Chest CT, axial plane, 120 kVp, kernel BONE. Slice 199/241 from the bottom of the scan; thickness 1.25 mm; image width 312 mm.
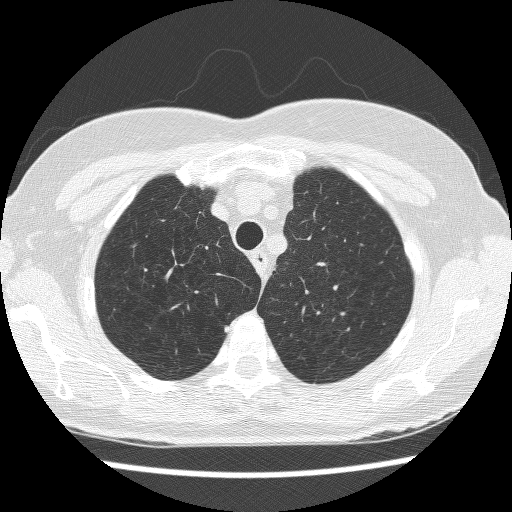
Pulmonary nodule, outlined by one of the four readers. Box on this slice left=224, top=325, right=229, bottom=333, that reader's outline on this slice; longest diameter on this slice 5.5 mm. That reader's ratings, for the whole nodule: texture 4/5; margin 4/5; sphericity 3/5 (ovoid); calcification absent; internal structure soft tissue; subtlety 4/5; malignancy likelihood 4/5. Scale key (1–5): texture non-solid→solid, margin indistinct→circumscribed, sphericity linear→round, subtlety extremely subtle→obvious, malignancy likelihood highly unlikely→highly suspicious of cancer. Box edges are in pixels from the top-left corner of the image.